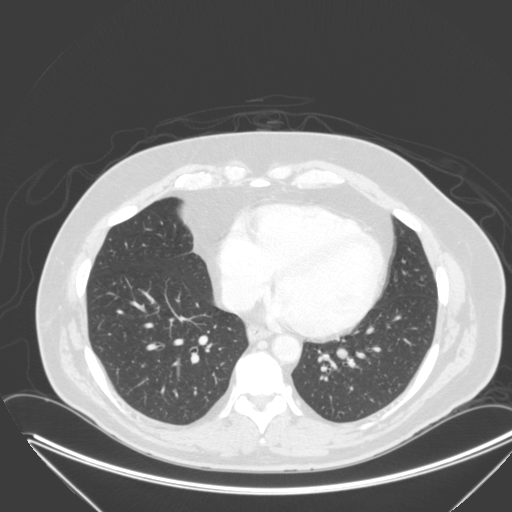
Axial chest CT slice 117 of 315 (counted from the lowest slice); 2.00 mm thick, image width 425 mm. Pulmonary nodule outlined by all four readers; box left=336, top=347, right=349, bottom=360 (the union of the readers' outlines on this slice); longest diameter on this slice 11.0 mm on average over the four outlines (10.6–11.3 mm). Ratings, by the readers' most common answer with dissent counted, for the whole nodule: most readers (three of four) put texture at 5/5 (solid), others 4/5 (one); margin 5/5 (circumscribed) by three of four readers; the rest gave 4/5 (one); most readers (three of four) put sphericity at 5/5 (round), others 4/5 (one); calcification absent from all four readers; internal structure soft tissue from all four readers; subtlety 4/5 by two of four readers; the rest gave 3/5 (one), 5/5 (one); malignancy likelihood 3/5 by three of four readers; the rest gave 5/5 (one). Scale key (1–5): texture non-solid→solid, margin indistinct→circumscribed, sphericity linear→round, subtlety extremely subtle→obvious, malignancy likelihood highly unlikely→highly suspicious of cancer. Box edges are in pixels from the top-left corner of the image.
Tube voltage 120 kVp; convolution kernel B.